Chest CT, axial plane, 120 kVp, kernel STANDARD. Slice 119/137 from the bottom of the scan; thickness 2.50 mm; image width 380 mm.
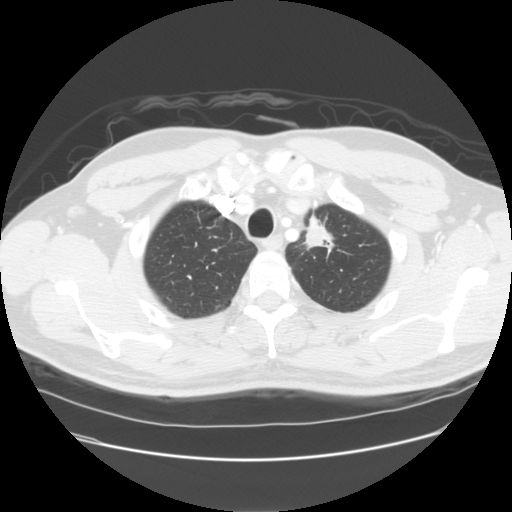
Pulmonary nodule, outlined by all four readers. Box on this slice left=300, top=208, right=336, bottom=258, the union of the readers' outlines on this slice; longest diameter on this slice 33.4 mm on average over the four outlines (28.8–37.3 mm). The readers' prevailing ratings and who disagreed, for the whole nodule: most readers (three of four) put texture at 5/5 (solid), others 4/5 (one); margin 4/5 by two of four readers; the rest gave 2/5 (one), 3/5 (one); sphericity 3/5 (ovoid) by two of four readers; the rest gave 4/5 (one), 5/5 (round) (one); calcification absent from all four readers; internal structure soft tissue from all four readers; subtlety 5/5 from all four readers; malignancy likelihood 5/5 by three of four readers; the rest gave 4/5 (one). Scale key (1–5): texture non-solid→solid, margin indistinct→circumscribed, sphericity linear→round, subtlety extremely subtle→obvious, malignancy likelihood highly unlikely→highly suspicious of cancer. Box edges are in pixels from the top-left corner of the image.